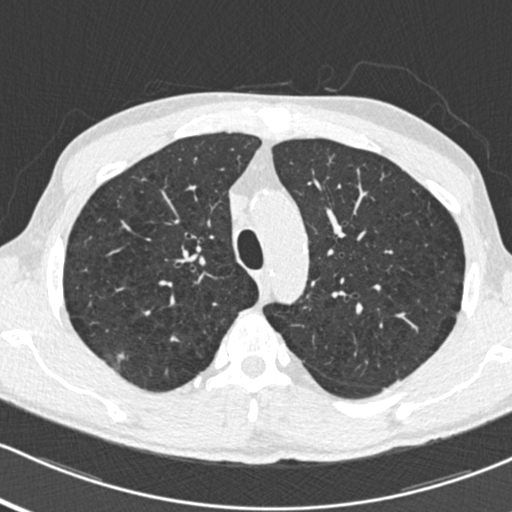
Chest CT, axial plane, 120 kVp, kernel B30f. Slice 374/483 from the bottom of the scan; thickness 0.75 mm; image width 316 mm.
Pulmonary nodule outlined by three of the four readers; box left=117, top=353, right=125, bottom=363 (the union of the readers' outlines on this slice); the three outlines give a longest diameter on this slice between 4.1 and 6.9 mm. The readers' ratings, as ranges where they differ, for the whole nodule: texture from 2/5 to 3/5 (part-solid) across the three readers; margin from 1/5 (indistinct) to 2/5 across the three readers; sphericity from 3/5 (ovoid) to 4/5 across the three readers; calcification absent, all three readers agreeing; internal structure soft tissue from all three readers; subtlety rated between 2 and 4 out of 5 by the three readers; malignancy likelihood from 3/5 to 5/5 across the three readers. Scale key (1–5): texture non-solid→solid, margin indistinct→circumscribed, sphericity linear→round, subtlety extremely subtle→obvious, malignancy likelihood highly unlikely→highly suspicious of cancer. Box edges are in pixels from the top-left corner of the image.